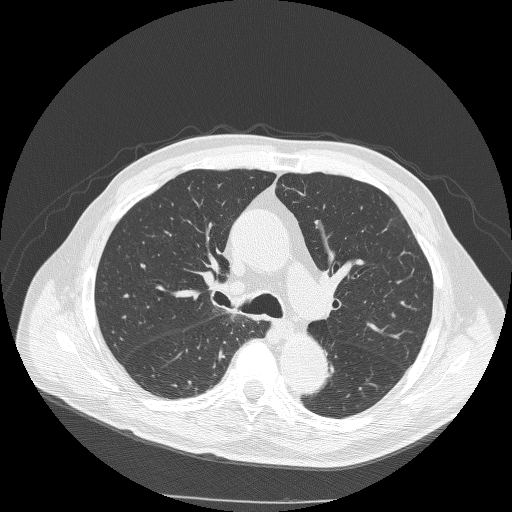
This is axial slice 156 of 240 (slice 1 is the lowest) of a chest CT; the image is 360 mm wide and the slice is 1.25 mm thick. This slice carries no reader outline of a nodule 3 mm or larger.
Acquired at 120 kVp and reconstructed with the BONE kernel.